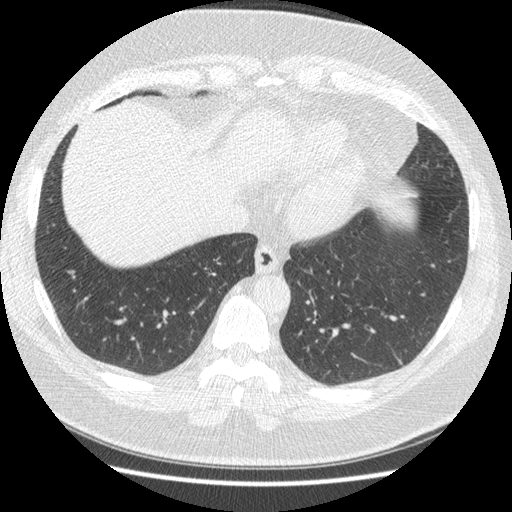
Axial chest CT slice 85 of 421 (counted from the lowest slice); 1.25 mm thick, image width 360 mm. Pulmonary nodule outlined four times (the source holds four more outlines, not used), one of them on this slice; box left=398, top=359, right=402, bottom=364 (the one reader's outline on this slice); longest diameter on this slice 4.5 mm. Ratings across the readers, for the whole nodule: texture from 4/5 to 5/5 (solid) across the four readers; margin from 3/5 to 4/5 across the four readers; sphericity from 2/5 to 4/5 across the four readers; calcification absent, all four readers agreeing; internal structure soft tissue, all four readers agreeing; subtlety from 4/5 to 5/5 across the four readers; malignancy likelihood rated between 2 and 5 out of 5 by the four readers. Scale key (1–5): texture non-solid→solid, margin indistinct→circumscribed, sphericity linear→round, subtlety extremely subtle→obvious, malignancy likelihood highly unlikely→highly suspicious of cancer. Box edges are in pixels from the top-left corner of the image.
Scan settings: 120 kVp, STANDARD reconstruction kernel.